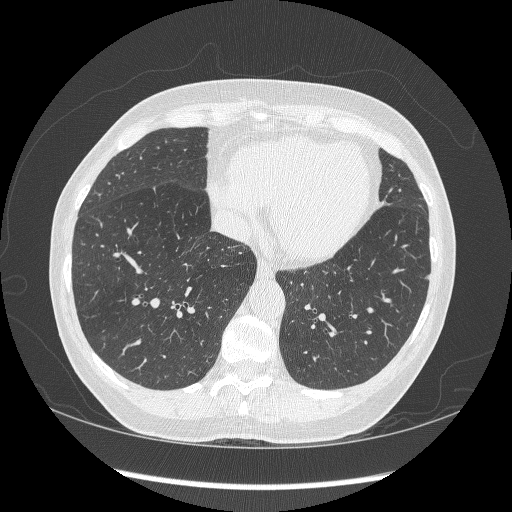
Slice 108/268 of a chest CT, counting up from the lowest; image width 360 mm, slice thickness 1.25 mm. Pulmonary nodule at left=423, top=274, right=430, bottom=279 (box = the union of the readers' outlines on this slice), outlined by all four readers, three of them on this slice; longest diameter on this slice 5.4 mm on average over the three outlines (5.0–6.0 mm). The readers' prevailing ratings and who disagreed, for the whole nodule: most readers (three of four) put texture at 5/5 (solid), others 4/5 (one); margin split among the readers: 4/5 (two), 5/5 (circumscribed) (two); sphericity 4/5 by three of four readers; the rest gave 3/5 (ovoid) (one); calcification absent, all four readers agreeing; internal structure soft tissue from all four readers; subtlety 4/5 by two of four readers; the rest gave 3/5 (one), 5/5 (one); most readers (three of four) put malignancy likelihood at 3/5, others 2/5 (one). Scale key (1–5): texture non-solid→solid, margin indistinct→circumscribed, sphericity linear→round, subtlety extremely subtle→obvious, malignancy likelihood highly unlikely→highly suspicious of cancer. Box edges are in pixels from the top-left corner of the image.
Scan settings: 120 kVp, BONE reconstruction kernel.